Axial slice 240 of 463 of a chest CT (slice 1 is the lowest), reconstructed with the STANDARD kernel at 120 kVp; 1.25 mm slice thickness and 300 mm image width.
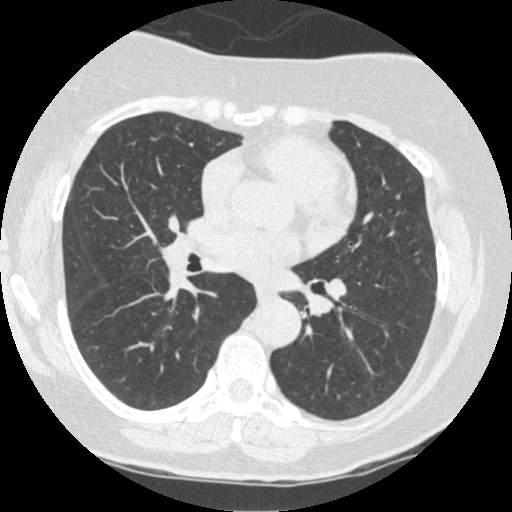
Pulmonary nodule, outlined by two of the four readers, one of them on this slice. Box on this slice left=151, top=138, right=156, bottom=140, the one reader's outline on this slice; longest diameter on this slice 3.2 mm. The readers' prevailing ratings and who disagreed, for the whole nodule: texture 5/5 (solid) from both readers; margin 4/5 from both readers; sphericity split among the readers: 2/5 (one), 3/5 (ovoid) (one); calcification absent from both readers; internal structure soft tissue, both readers agreeing; subtlety split among the readers: 2/5 (one), 4/5 (one); malignancy likelihood split among the readers: 2/5 (one), 3/5 (one). Scale key (1–5): texture non-solid→solid, margin indistinct→circumscribed, sphericity linear→round, subtlety extremely subtle→obvious, malignancy likelihood highly unlikely→highly suspicious of cancer. Box edges are in pixels from the top-left corner of the image.